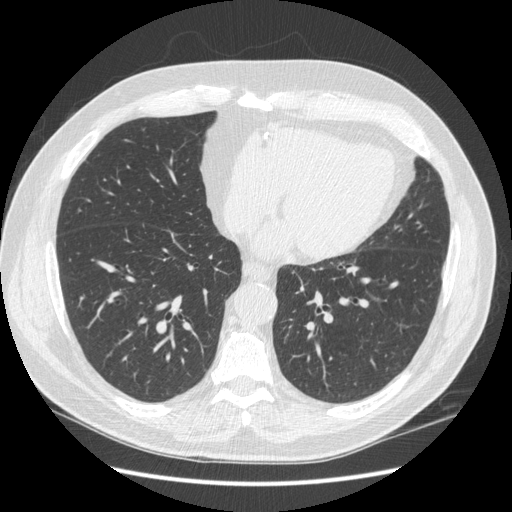
Slice 175/462 of a chest CT, counting up from the lowest; image width 380 mm, slice thickness 1.25 mm. Pulmonary nodule at left=84, top=160, right=90, bottom=165 (box = the union of the readers' outlines on this slice), outlined by all four readers; median longest diameter on this slice 4.2 mm (readers' outlines 3.1–5.0 mm). Median ratings and the readers' spread, for the whole nodule: texture 5/5 (solid), all four readers agreeing; median margin 4.5/5 (readers ranged 4/5 to 5/5 (circumscribed)); median sphericity 4.5/5 (readers ranged 2/5 to 5/5 (round)); calcification absent, all four readers agreeing; internal structure soft tissue, all four readers agreeing; median subtlety 3.5/5 (readers ranged 3–4); malignancy likelihood 2.5/5 at the median of four readers, spread 1–3. Scale key (1–5): texture non-solid→solid, margin indistinct→circumscribed, sphericity linear→round, subtlety extremely subtle→obvious, malignancy likelihood highly unlikely→highly suspicious of cancer. Box edges are in pixels from the top-left corner of the image.
Acquired at 120 kVp and reconstructed with the STANDARD kernel.